Axial slice 393 of 672 of a chest CT (slice 1 is the lowest), reconstructed with the B30f kernel at 120 kVp; 0.60 mm slice thickness and 311 mm image width.
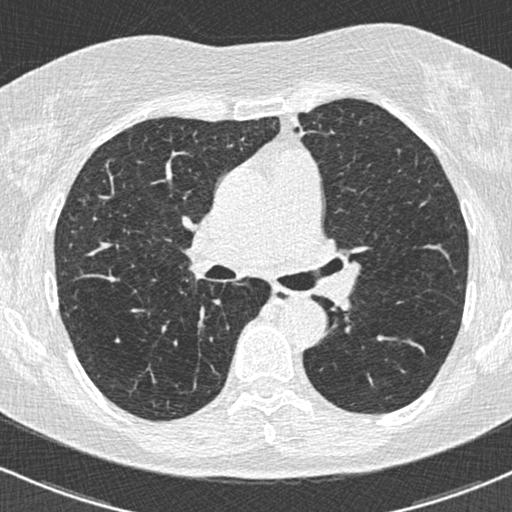
None of the four readers outlined a nodule of 3 mm or more on this slice.